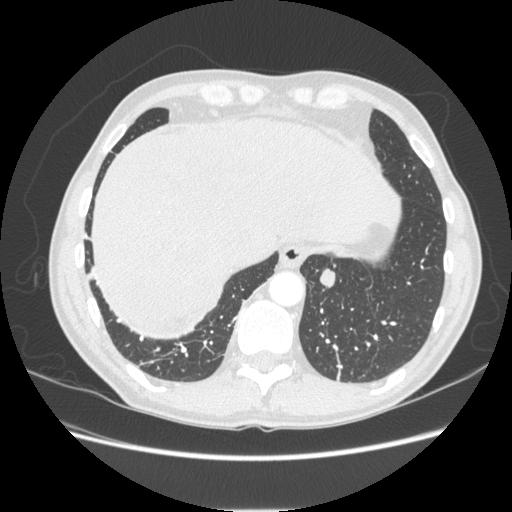
One axial slice (56 of 253, counting up from the lowest) of a chest CT acquired at 120 kVp with the STANDARD kernel; the image is 380 mm wide and the slice is 1.25 mm thick.
Pulmonary nodule at left=318, top=268, right=335, bottom=288 (box = the union of the readers' outlines on this slice), outlined by all four readers; longest diameter on this slice 14.6 mm on average over the four outlines (14.3–15.1 mm). The readers' prevailing ratings and who disagreed, for the whole nodule: texture 5/5 (solid) from all four readers; margin 5/5 (circumscribed) from all four readers; sphericity 5/5 (round) by two of four readers; the rest gave 3/5 (ovoid) (one), 4/5 (one); calcification absent, all four readers agreeing; internal structure soft tissue from all four readers; subtlety 5/5, all four readers agreeing; malignancy likelihood 3/5 by two of four readers; the rest gave 4/5 (one), 5/5 (one). Scale key (1–5): texture non-solid→solid, margin indistinct→circumscribed, sphericity linear→round, subtlety extremely subtle→obvious, malignancy likelihood highly unlikely→highly suspicious of cancer. Box edges are in pixels from the top-left corner of the image.